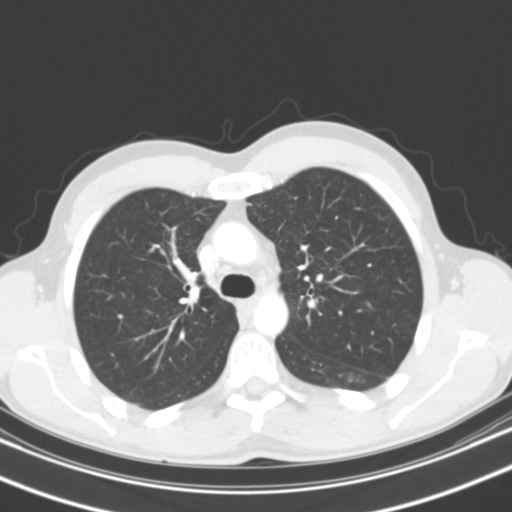
Axial chest CT slice 80 of 119 (counted from the lowest slice); 3.00 mm thick, image width 333 mm. Pulmonary nodule, outlined by all four readers, one of them on this slice. Box on this slice left=344, top=372, right=362, bottom=385, the one reader's outline on this slice; longest diameter on this slice 12.3 mm. The readers' ratings, as ranges where they differ, for the whole nodule: texture from 4/5 to 5/5 (solid) across the four readers; margin from 1/5 (indistinct) to 4/5 across the four readers; sphericity from 3/5 (ovoid) to 5/5 (round) across the four readers; calcification absent from all four readers; internal structure: soft tissue (three), air (one); subtlety 5/5 from all four readers; malignancy likelihood from 2/5 to 5/5 across the four readers. Scale key (1–5): texture non-solid→solid, margin indistinct→circumscribed, sphericity linear→round, subtlety extremely subtle→obvious, malignancy likelihood highly unlikely→highly suspicious of cancer. Box edges are in pixels from the top-left corner of the image.
Scan settings: 130 kVp, B31s reconstruction kernel.